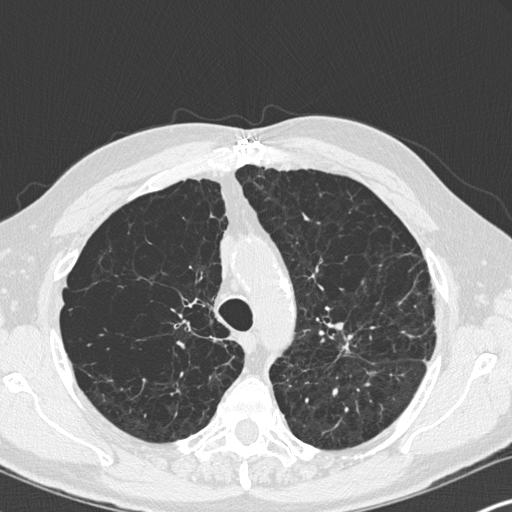
One axial slice (237 of 347, counting up from the lowest) of a chest CT acquired at 120 kVp with the B45f kernel; the image is 320 mm wide and the slice is 1.00 mm thick.
Pulmonary nodule, outlined by all four readers, one of them on this slice. Box on this slice left=366, top=371, right=378, bottom=382, the one reader's outline on this slice; longest diameter on this slice 9.3 mm. Ratings across the readers, for the whole nodule: texture 5/5 (solid) from all four readers; margin from 4/5 to 5/5 (circumscribed) across the four readers; sphericity from 2/5 to 4/5 across the four readers; calcification absent, all four readers agreeing; internal structure soft tissue, all four readers agreeing; subtlety 3–5/5 (the readers disagree); malignancy likelihood rated between 2 and 3 out of 5 by the four readers. Scale key (1–5): texture non-solid→solid, margin indistinct→circumscribed, sphericity linear→round, subtlety extremely subtle→obvious, malignancy likelihood highly unlikely→highly suspicious of cancer. Box edges are in pixels from the top-left corner of the image.